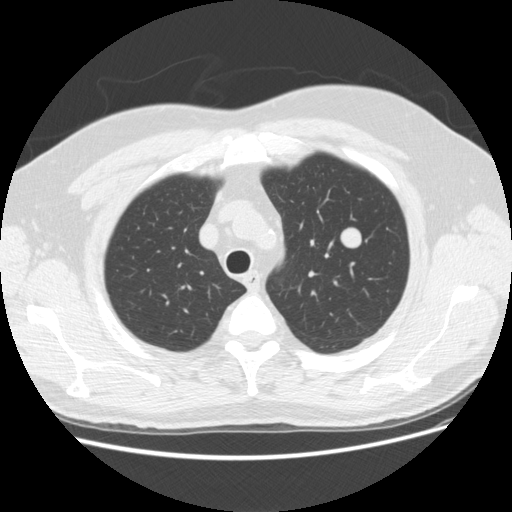
Chest CT, axial plane, 120 kVp, kernel STANDARD. Slice 121/158 from the bottom of the scan; thickness 2.50 mm; image width 370 mm.
Pulmonary nodule, outlined by all four readers. Box on this slice left=339, top=227, right=362, bottom=249, the union of the readers' outlines on this slice; the four outlines give a longest diameter on this slice between 14.9 and 17.6 mm. Ratings across the readers, for the whole nodule: texture 5/5 (solid) from all four readers; margin 5/5 (circumscribed), all four readers agreeing; sphericity from 4/5 to 5/5 (round) across the four readers; calcification absent from all four readers; internal structure soft tissue from all four readers; subtlety 5/5, all four readers agreeing; malignancy likelihood 2–5/5 (the readers disagree). Scale key (1–5): texture non-solid→solid, margin indistinct→circumscribed, sphericity linear→round, subtlety extremely subtle→obvious, malignancy likelihood highly unlikely→highly suspicious of cancer. Box edges are in pixels from the top-left corner of the image.